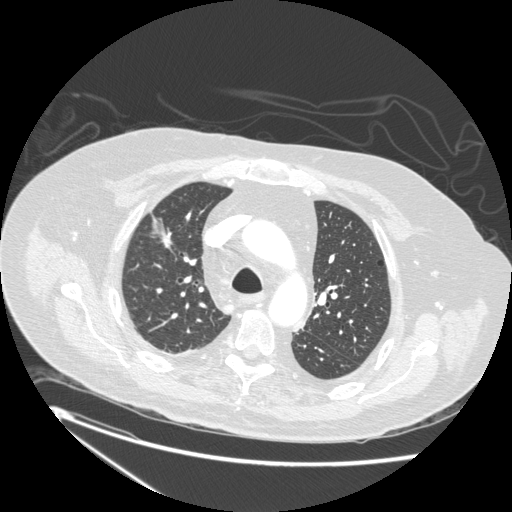
Chest CT, axial plane, 120 kVp, kernel STANDARD. Slice 170/238 from the bottom of the scan; thickness 1.25 mm; image width 400 mm.
Pulmonary nodule at left=162, top=234, right=171, bottom=246 (box = the one reader's outline on this slice), outlined by two of the four readers, one of them on this slice; longest diameter on this slice 9.9 mm. Ratings, median across the readers with their spread, for the whole nodule: texture 5/5 (solid) from both readers; margin 3/5 at the median of two readers, spread 2/5 to 4/5; sphericity 3/5 (ovoid) at the median of two readers, spread 2/5 to 4/5; calcification absent, both readers agreeing; internal structure soft tissue from both readers; subtlety 4.5/5 at the median of two readers, spread 4–5; malignancy likelihood 3/5 from both readers. Scale key (1–5): texture non-solid→solid, margin indistinct→circumscribed, sphericity linear→round, subtlety extremely subtle→obvious, malignancy likelihood highly unlikely→highly suspicious of cancer. Box edges are in pixels from the top-left corner of the image.